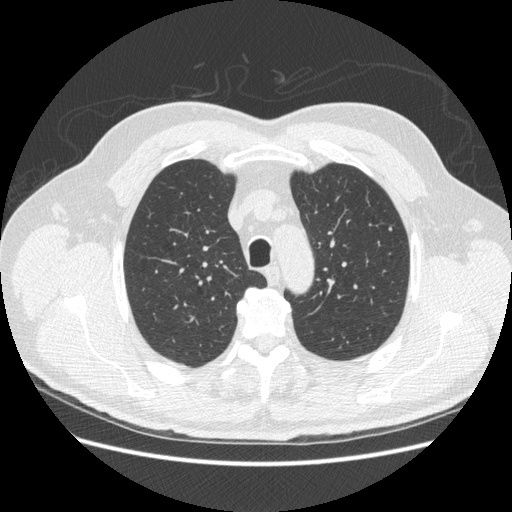
One axial slice (389 of 503, counting up from the lowest) of a chest CT acquired at 120 kVp with the STANDARD kernel; the image is 380 mm wide and the slice is 1.25 mm thick.
Pulmonary nodule at left=388, top=227, right=392, bottom=232 (box = that reader's outline on this slice), outlined by one of the four readers; longest diameter on this slice 4.0 mm. That reader's ratings, for the whole nodule: texture 4/5; margin 4/5; sphericity 2/5; calcification absent; internal structure soft tissue; subtlety 3/5; malignancy likelihood 4/5. Scale key (1–5): texture non-solid→solid, margin indistinct→circumscribed, sphericity linear→round, subtlety extremely subtle→obvious, malignancy likelihood highly unlikely→highly suspicious of cancer. Box edges are in pixels from the top-left corner of the image.